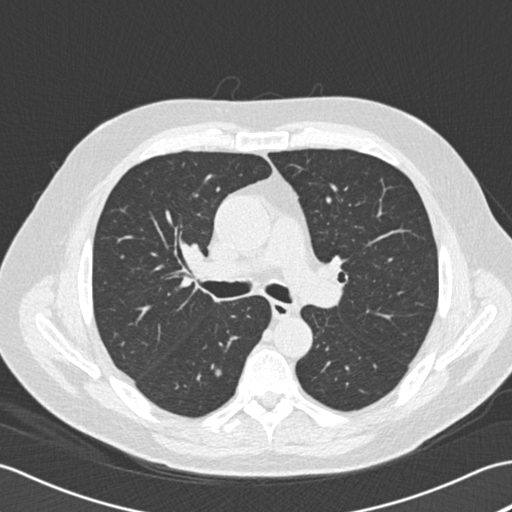
Chest CT, axial plane, 120 kVp, kernel B30f. Slice 116/180 from the bottom of the scan; thickness 2.00 mm; image width 350 mm.
Pulmonary nodule, outlined by all four readers. Box on this slice left=214, top=367, right=223, bottom=378, the union of the readers' outlines on this slice; longest diameter on this slice 3.9–7.8 mm across the four outlines. Ratings across the readers, for the whole nodule: texture from 4/5 to 5/5 (solid) across the four readers; margin from 4/5 to 5/5 (circumscribed) across the four readers; sphericity from 3/5 (ovoid) to 5/5 (round) across the four readers; calcification absent, all four readers agreeing; internal structure soft tissue from all four readers; subtlety 3–5/5 (the readers disagree); malignancy likelihood from 2/5 to 4/5 across the four readers. Scale key (1–5): texture non-solid→solid, margin indistinct→circumscribed, sphericity linear→round, subtlety extremely subtle→obvious, malignancy likelihood highly unlikely→highly suspicious of cancer. Box edges are in pixels from the top-left corner of the image.